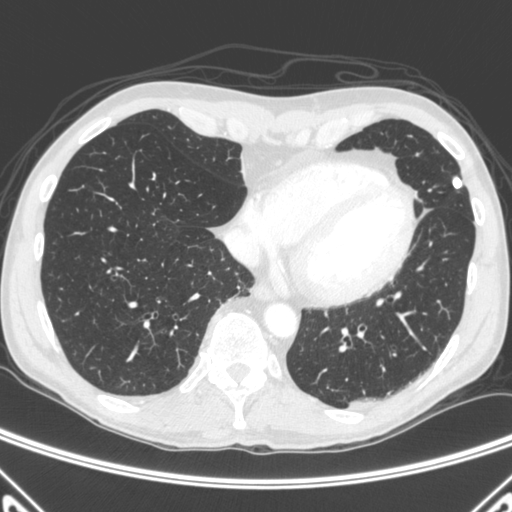
Axial chest CT slice 132 of 445 (counted from the lowest slice); tube voltage 120 kVp, convolution kernel C; slices 1.50 mm thick, image width 346 mm.
Pulmonary nodule, outlined by all four readers. Box on this slice left=452, top=176, right=462, bottom=189, the union of the readers' outlines on this slice; median longest diameter on this slice 8.7 mm (readers' outlines 8.2–9.2 mm). Ratings, median across the readers with their spread, for the whole nodule: median texture 5/5 (solid) (readers ranged 4/5 to 5/5 (solid)); margin 5/5 (circumscribed), all four readers agreeing; sphericity 4.5/5 at the median of four readers, spread 4/5 to 5/5 (round); calcification: solid calcification (three), central calcification (one); internal structure soft tissue, all four readers agreeing; subtlety 5/5, all four readers agreeing; malignancy likelihood 1/5, all four readers agreeing. Scale key (1–5): texture non-solid→solid, margin indistinct→circumscribed, sphericity linear→round, subtlety extremely subtle→obvious, malignancy likelihood highly unlikely→highly suspicious of cancer. Box edges are in pixels from the top-left corner of the image.